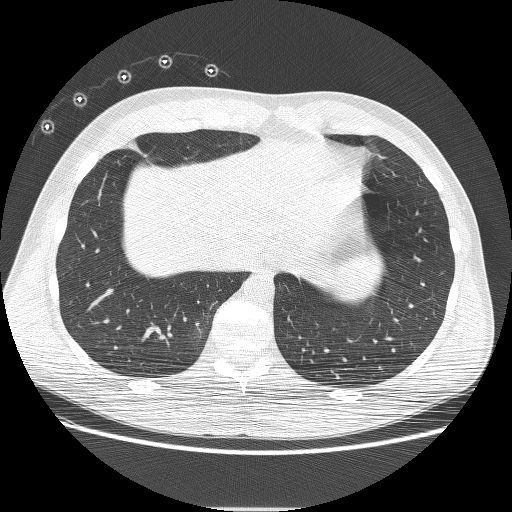
Axial chest CT slice 51 of 230 (counted from the lowest slice); 1.25 mm thick, image width 375 mm. Pulmonary nodule at left=124, top=140, right=144, bottom=156 (box = the one reader's outline on this slice), outlined by all four readers, one of them on this slice; longest diameter on this slice 16.4 mm. Ratings across the readers, for the whole nodule: texture 5/5 (solid) from all four readers; margin from 3/5 to 5/5 (circumscribed) across the four readers; sphericity from 3/5 (ovoid) to 4/5 across the four readers; calcification absent, all four readers agreeing; internal structure soft tissue from all four readers; subtlety 5/5 from all four readers; malignancy likelihood 4–5/5 (the readers disagree). Scale key (1–5): texture non-solid→solid, margin indistinct→circumscribed, sphericity linear→round, subtlety extremely subtle→obvious, malignancy likelihood highly unlikely→highly suspicious of cancer. Box edges are in pixels from the top-left corner of the image.
Acquired at 120 kVp and reconstructed with the BONE kernel.